Chest CT, axial plane, 120 kVp, kernel STANDARD. Slice 80/133 from the bottom of the scan; thickness 2.50 mm; image width 380 mm.
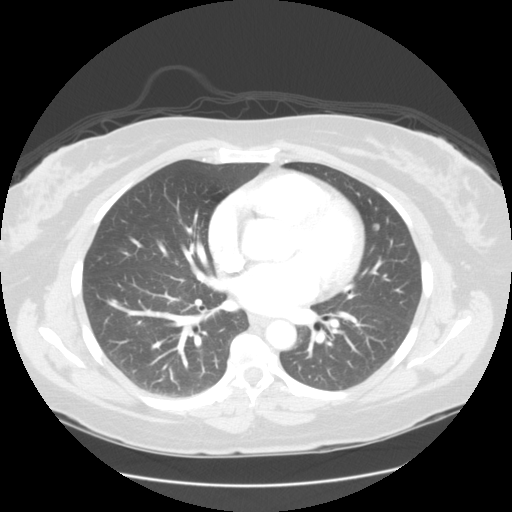
Pulmonary nodule outlined by three of the four readers; box left=372, top=223, right=381, bottom=231 (the union of the readers' outlines on this slice); longest diameter on this slice 6.9 mm on average over the three outlines (6.3–7.6 mm). Ratings, by the readers' most common answer with dissent counted, for the whole nodule: texture 5/5 (solid) by two of three readers; the rest gave 4/5 (one); margin split among the readers: 3/5 (one), 4/5 (one), 5/5 (circumscribed) (one); sphericity 5/5 (round) by two of three readers; the rest gave 4/5 (one); calcification absent from all three readers; internal structure soft tissue, all three readers agreeing; subtlety split among the readers: 1/5 (one), 2/5 (one), 4/5 (one); most readers (two of three) put malignancy likelihood at 3/5, others 2/5 (one). Scale key (1–5): texture non-solid→solid, margin indistinct→circumscribed, sphericity linear→round, subtlety extremely subtle→obvious, malignancy likelihood highly unlikely→highly suspicious of cancer. Box edges are in pixels from the top-left corner of the image.